Axial chest CT slice 125 of 257 (counted from the lowest slice); tube voltage 120 kVp, convolution kernel BONE; slices 1.25 mm thick, image width 321 mm.
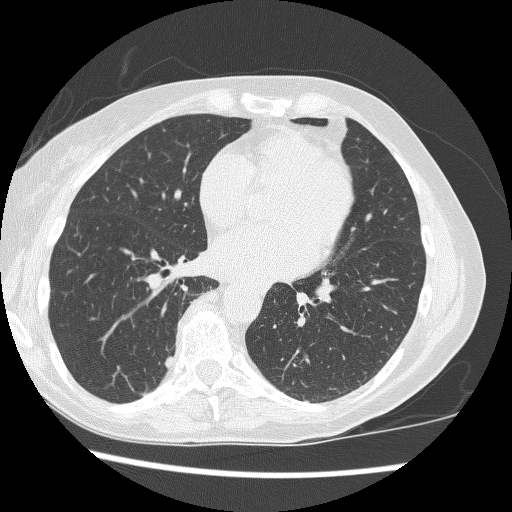
Pulmonary nodule at left=164, top=355, right=176, bottom=373 (box = the union of the readers' outlines on this slice), outlined by all four readers; longest diameter on this slice 9.4 mm on average over the four outlines (8.5–10.3 mm). Ratings, by the readers' most common answer with dissent counted, for the whole nodule: texture 5/5 (solid) by three of four readers; the rest gave 4/5 (one); margin 4/5 by three of four readers; the rest gave 3/5 (one); most readers (three of four) put sphericity at 3/5 (ovoid), others 2/5 (one); calcification absent from all four readers; internal structure soft tissue, all four readers agreeing; subtlety split among the readers: 3/5 (two), 4/5 (two); malignancy likelihood split among the readers: 2/5 (two), 3/5 (two). Scale key (1–5): texture non-solid→solid, margin indistinct→circumscribed, sphericity linear→round, subtlety extremely subtle→obvious, malignancy likelihood highly unlikely→highly suspicious of cancer. Box edges are in pixels from the top-left corner of the image.